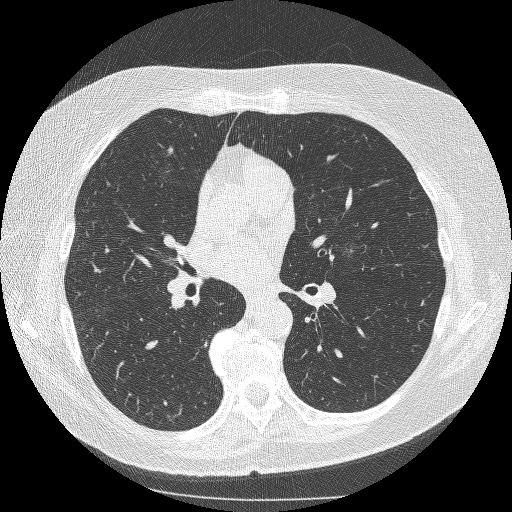
Axial chest CT slice 153 of 253 (counted from the lowest slice); 1.25 mm thick, image width 320 mm. Pulmonary nodule outlined by two of the four readers; box left=342, top=245, right=358, bottom=259 (the union of the readers' outlines on this slice); the two outlines give a longest diameter on this slice between 9.4 and 10.9 mm. Ratings across the readers, for the whole nodule: texture 1/5 (non-solid), both readers agreeing; margin 1/5 (indistinct) from both readers; sphericity from 4/5 to 5/5 (round) across the two readers; calcification absent from both readers; internal structure soft tissue, both readers agreeing; subtlety rated between 2 and 3 out of 5 by the two readers; malignancy likelihood from 3/5 to 4/5 across the two readers. Scale key (1–5): texture non-solid→solid, margin indistinct→circumscribed, sphericity linear→round, subtlety extremely subtle→obvious, malignancy likelihood highly unlikely→highly suspicious of cancer. Box edges are in pixels from the top-left corner of the image.
Scan settings: 120 kVp, BONE reconstruction kernel.